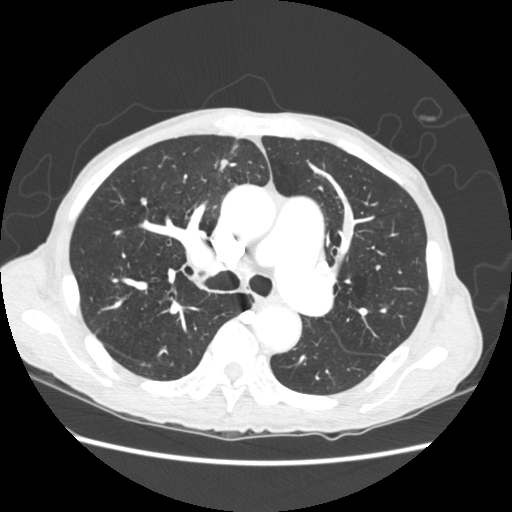
Chest CT, axial plane, 120 kVp, kernel STANDARD. Slice 147/248 from the bottom of the scan; thickness 1.25 mm; image width 360 mm.
Pulmonary nodule, outlined by one of the four readers. Box on this slice left=220, top=159, right=227, bottom=169, that reader's outline on this slice; longest diameter on this slice 7.6 mm. That reader's ratings, for the whole nodule: texture 5/5 (solid); margin 3/5; sphericity 2/5; calcification absent; internal structure soft tissue; subtlety 5/5; malignancy likelihood 2/5. Scale key (1–5): texture non-solid→solid, margin indistinct→circumscribed, sphericity linear→round, subtlety extremely subtle→obvious, malignancy likelihood highly unlikely→highly suspicious of cancer. Box edges are in pixels from the top-left corner of the image.